One axial slice (241 of 449, counting up from the lowest) of a chest CT acquired at 120 kVp with the STANDARD kernel; the image is 380 mm wide and the slice is 1.25 mm thick.
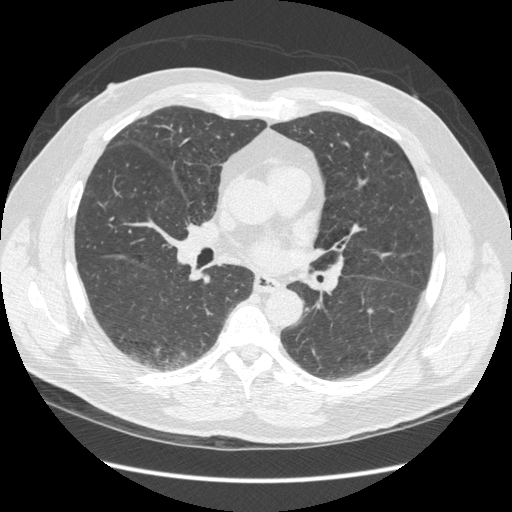
The readers outlined no nodule of 3 mm or more on this slice.